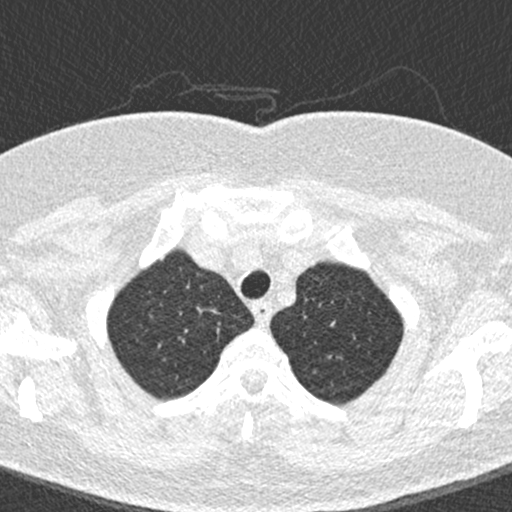
Slice 396/456 of a chest CT, counting up from the lowest; image width 286 mm, slice thickness 0.75 mm. Pulmonary nodule outlined by one of the four readers; box left=160, top=256, right=164, bottom=261 (that reader's outline on this slice); longest diameter on this slice 3.6 mm. That reader's ratings, for the whole nodule: texture 5/5 (solid); margin 5/5 (circumscribed); sphericity 4/5; calcification solid calcification; internal structure soft tissue; subtlety 5/5; malignancy likelihood 1/5. Scale key (1–5): texture non-solid→solid, margin indistinct→circumscribed, sphericity linear→round, subtlety extremely subtle→obvious, malignancy likelihood highly unlikely→highly suspicious of cancer. Box edges are in pixels from the top-left corner of the image.
Tube voltage 120 kVp; convolution kernel B30f.